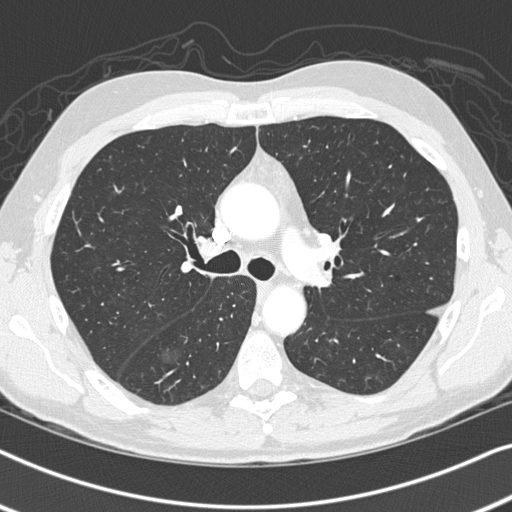
Axial chest CT slice 213 of 326 (counted from the lowest slice); 1.00 mm thick, image width 330 mm. Pulmonary nodule at left=159, top=346, right=180, bottom=364 (box = the union of the readers' outlines on this slice), outlined by all four readers; longest diameter on this slice 11.0–14.7 mm across the four outlines. The readers' ratings, as ranges where they differ, for the whole nodule: texture 1/5 (non-solid), all four readers agreeing; margin from 1/5 (indistinct) to 4/5 across the four readers; sphericity from 3/5 (ovoid) to 5/5 (round) across the four readers; calcification absent, all four readers agreeing; internal structure soft tissue from all four readers; subtlety from 1/5 to 4/5 across the four readers; malignancy likelihood rated between 2 and 4 out of 5 by the four readers. Scale key (1–5): texture non-solid→solid, margin indistinct→circumscribed, sphericity linear→round, subtlety extremely subtle→obvious, malignancy likelihood highly unlikely→highly suspicious of cancer. Box edges are in pixels from the top-left corner of the image.
Scan settings: 120 kVp, B45f reconstruction kernel.